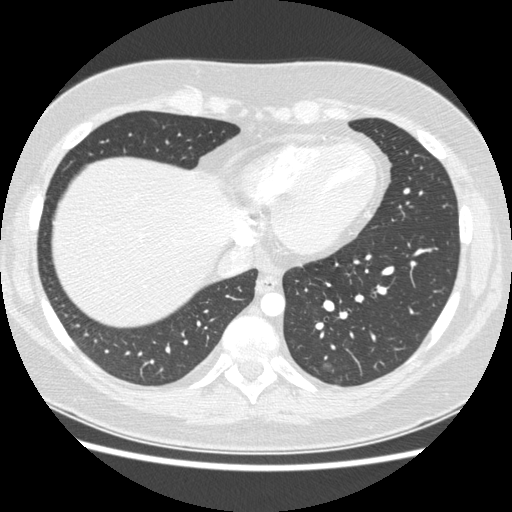
Axial chest CT slice 81 of 238 (counted from the lowest slice); tube voltage 120 kVp, convolution kernel STANDARD; slices 1.25 mm thick, image width 360 mm.
Pulmonary nodule, outlined by three of the four readers. Box on this slice left=323, top=362, right=332, bottom=369, the union of the readers' outlines on this slice; median longest diameter on this slice 7.2 mm (readers' outlines 5.4–7.6 mm). Median ratings and the readers' spread, for the whole nodule: texture 1/5 (non-solid), all three readers agreeing; margin 3/5 at the median of three readers, spread 3/5 to 4/5; median sphericity 4/5 (readers ranged 3/5 (ovoid) to 4/5); calcification absent from all three readers; internal structure soft tissue, all three readers agreeing; median subtlety 3/5 (readers ranged 1–3); malignancy likelihood 3/5 at the median of three readers, spread 2–4. Scale key (1–5): texture non-solid→solid, margin indistinct→circumscribed, sphericity linear→round, subtlety extremely subtle→obvious, malignancy likelihood highly unlikely→highly suspicious of cancer. Box edges are in pixels from the top-left corner of the image.